Chest CT, axial plane, 120 kVp, kernel C. Slice 160/445 from the bottom of the scan; thickness 1.50 mm; image width 346 mm.
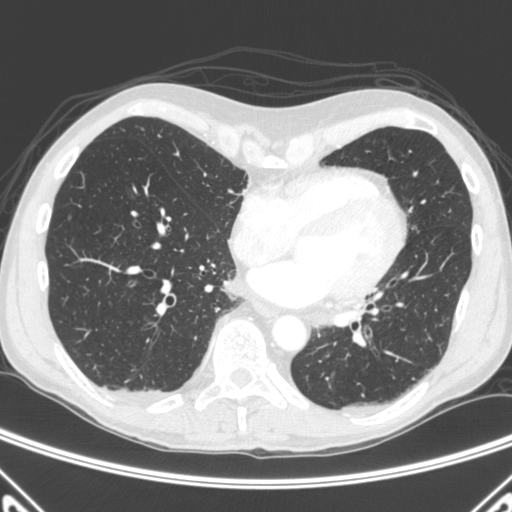
Pulmonary nodule, outlined by all four readers, two of them on this slice. Box on this slice left=67, top=214, right=72, bottom=222, the union of the readers' outlines on this slice; median longest diameter on this slice 4.9 mm (readers' outlines 4.3–5.6 mm). Median ratings and the readers' spread, for the whole nodule: texture 5/5 (solid) at the median of four readers, spread 1/5 (non-solid) to 5/5 (solid); margin 4.5/5 at the median of four readers, spread 4/5 to 5/5 (circumscribed); sphericity 4/5 from all four readers; calcification absent, all four readers agreeing; internal structure soft tissue from all four readers; subtlety 5/5, all four readers agreeing; median malignancy likelihood 3/5 (readers ranged 3–4). Scale key (1–5): texture non-solid→solid, margin indistinct→circumscribed, sphericity linear→round, subtlety extremely subtle→obvious, malignancy likelihood highly unlikely→highly suspicious of cancer. Box edges are in pixels from the top-left corner of the image.